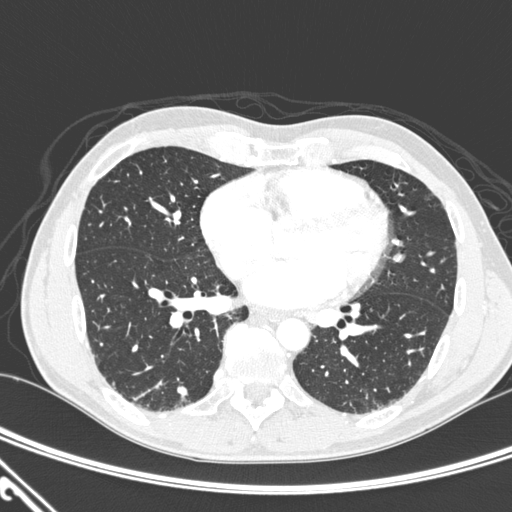
Chest CT, axial plane, 120 kVp, kernel D. Slice 118/276 from the bottom of the scan; thickness 1.00 mm; image width 327 mm.
Pulmonary nodule, outlined by two of the four readers. Box on this slice left=178, top=386, right=187, bottom=395, the union of the readers' outlines on this slice; median longest diameter on this slice 5.9 mm (readers' outlines 4.6–7.3 mm). Ratings, median across the readers with their spread, for the whole nodule: texture 5/5 (solid), both readers agreeing; median margin 3.5/5 (readers ranged 2/5 to 5/5 (circumscribed)); sphericity 3/5 (ovoid) at the median of two readers, spread 2/5 to 4/5; calcification absent from both readers; internal structure soft tissue, both readers agreeing; median subtlety 3.5/5 (readers ranged 2–5); malignancy likelihood 2/5 from both readers. Scale key (1–5): texture non-solid→solid, margin indistinct→circumscribed, sphericity linear→round, subtlety extremely subtle→obvious, malignancy likelihood highly unlikely→highly suspicious of cancer. Box edges are in pixels from the top-left corner of the image.